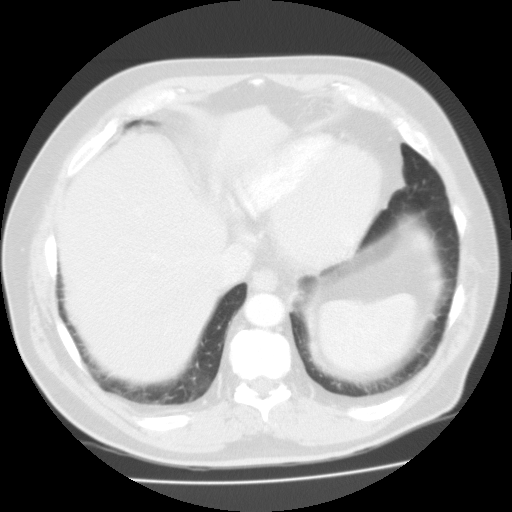
Chest CT, axial plane, 135 kVp, kernel FC01. Slice 47/125 from the bottom of the scan; thickness 3.00 mm; image width 369 mm.
Pulmonary nodule outlined by all four readers, three of them on this slice; box left=428, top=312, right=437, bottom=321 (the union of the readers' outlines on this slice); longest diameter on this slice 6.1 mm on average over the three outlines (4.6–7.1 mm). The readers' prevailing ratings and who disagreed, for the whole nodule: texture 3/5 (part-solid) by two of four readers; the rest gave 4/5 (one), 5/5 (solid) (one); margin split among the readers: 1/5 (indistinct) (one), 2/5 (one), 4/5 (one), 5/5 (circumscribed) (one); sphericity 3/5 (ovoid) by three of four readers; the rest gave 4/5 (one); calcification absent, all four readers agreeing; internal structure soft tissue from all four readers; subtlety 4/5 by two of four readers; the rest gave 3/5 (one), 5/5 (one); most readers (three of four) put malignancy likelihood at 3/5, others 2/5 (one). Scale key (1–5): texture non-solid→solid, margin indistinct→circumscribed, sphericity linear→round, subtlety extremely subtle→obvious, malignancy likelihood highly unlikely→highly suspicious of cancer. Box edges are in pixels from the top-left corner of the image.